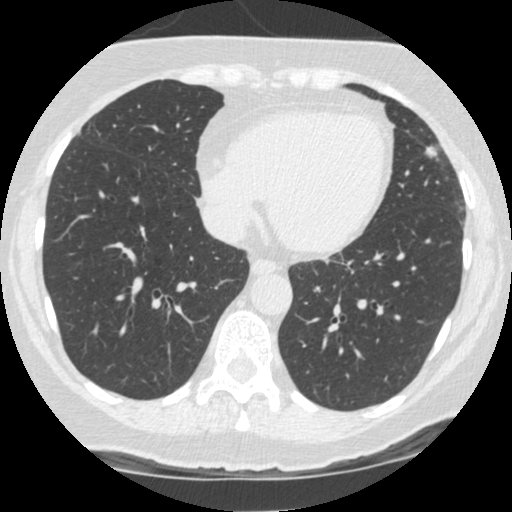
Chest CT, axial plane, 120 kVp, kernel STANDARD. Slice 155/481 from the bottom of the scan; thickness 1.25 mm; image width 300 mm.
Pulmonary nodule outlined by all four readers; box left=423, top=146, right=439, bottom=159 (the union of the readers' outlines on this slice); median longest diameter on this slice 8.1 mm (readers' outlines 7.5–9.7 mm). Ratings, median across the readers with their spread, for the whole nodule: texture 5/5 (solid) from all four readers; median margin 5/5 (circumscribed) (readers ranged 4/5 to 5/5 (circumscribed)); sphericity 4/5 at the median of four readers, spread 4/5 to 5/5 (round); calcification absent, all four readers agreeing; internal structure soft tissue from all four readers; subtlety 5/5 at the median of four readers, spread 4–5; malignancy likelihood 3.5/5 at the median of four readers, spread 2–5. Scale key (1–5): texture non-solid→solid, margin indistinct→circumscribed, sphericity linear→round, subtlety extremely subtle→obvious, malignancy likelihood highly unlikely→highly suspicious of cancer. Box edges are in pixels from the top-left corner of the image.